One axial slice (226 of 483, counting up from the lowest) of a chest CT acquired at 120 kVp with the B30f kernel; the image is 334 mm wide and the slice is 0.75 mm thick.
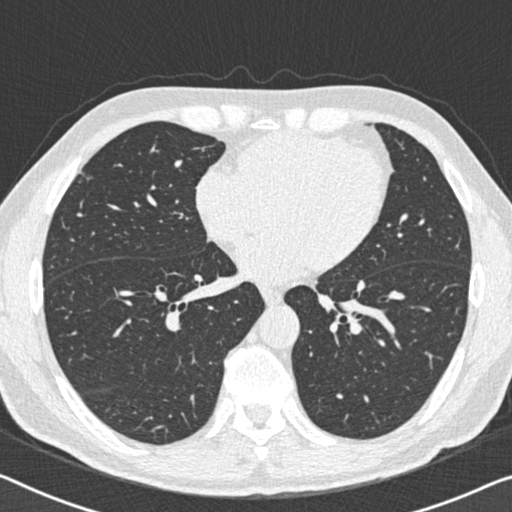
Pulmonary nodule, outlined by all four readers, one of them on this slice. Box on this slice left=81, top=172, right=92, bottom=179, the one reader's outline on this slice; longest diameter on this slice 8.2 mm. The readers' prevailing ratings and who disagreed, for the whole nodule: most readers (three of four) put texture at 5/5 (solid), others 4/5 (one); most readers (three of four) put margin at 5/5 (circumscribed), others 4/5 (one); sphericity 4/5 by two of four readers; the rest gave 3/5 (ovoid) (one), 5/5 (round) (one); calcification absent, all four readers agreeing; internal structure soft tissue from all four readers; most readers (three of four) put subtlety at 5/5, others 3/5 (one); malignancy likelihood 2/5 by two of four readers; the rest gave 3/5 (one), 4/5 (one). Scale key (1–5): texture non-solid→solid, margin indistinct→circumscribed, sphericity linear→round, subtlety extremely subtle→obvious, malignancy likelihood highly unlikely→highly suspicious of cancer. Box edges are in pixels from the top-left corner of the image.